Axial slice 233 of 423 of a chest CT (slice 1 is the lowest), reconstructed with the B30f kernel at 120 kVp; 0.75 mm slice thickness and 266 mm image width.
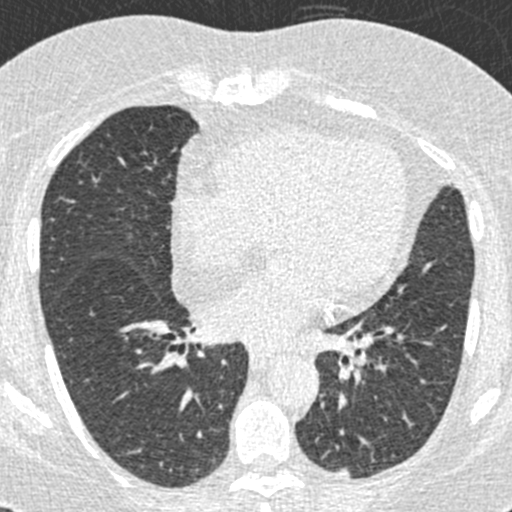
Pulmonary nodule at left=336, top=467, right=350, bottom=478 (box = that reader's outline on this slice), outlined by one of the four readers; longest diameter on this slice 7.9 mm. That reader's ratings, for the whole nodule: texture 3/5 (part-solid); margin 3/5; sphericity 3/5 (ovoid); calcification absent; internal structure soft tissue; subtlety 5/5; malignancy likelihood 3/5. Scale key (1–5): texture non-solid→solid, margin indistinct→circumscribed, sphericity linear→round, subtlety extremely subtle→obvious, malignancy likelihood highly unlikely→highly suspicious of cancer. Box edges are in pixels from the top-left corner of the image.